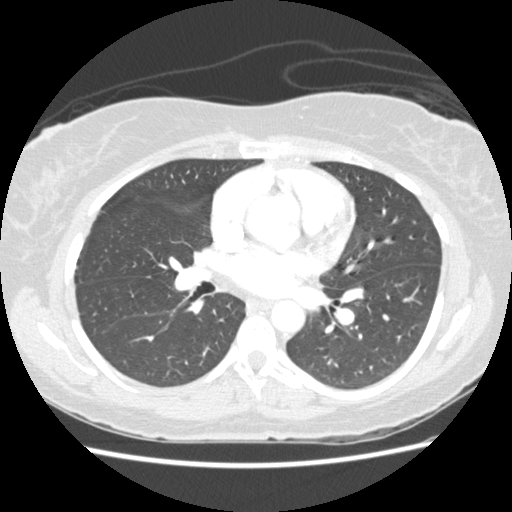
Axial slice 135 of 238 of a chest CT (slice 1 is the lowest), reconstructed with the STANDARD kernel at 120 kVp; 1.25 mm slice thickness and 340 mm image width.
This slice carries no reader outline of a nodule 3 mm or larger.